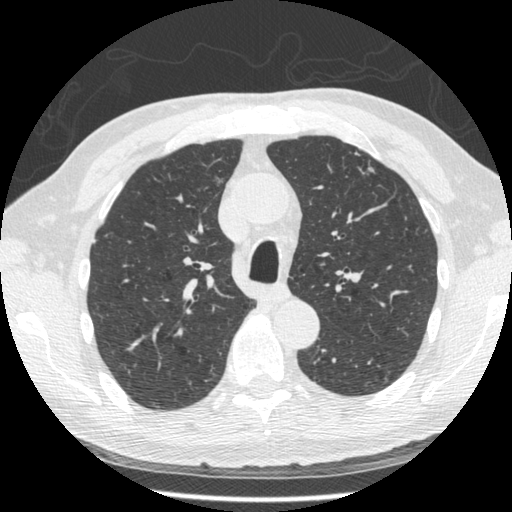
Axial chest CT slice 336 of 481 (counted from the lowest slice); tube voltage 120 kVp, convolution kernel STANDARD; slices 1.25 mm thick, image width 340 mm.
Two pulmonary nodules are outlined on this slice; from the image's left to its right: (1) Pulmonary nodule, outlined by one of the four readers. Box on this slice left=214, top=176, right=224, bottom=186, that reader's outline on this slice; longest diameter on this slice 7.2 mm. That reader's ratings, for the whole nodule: texture 2/5; margin 2/5; sphericity 4/5; calcification absent; internal structure soft tissue; subtlety 3/5; malignancy likelihood 3/5. (2) Pulmonary nodule outlined by two of the four readers; box left=366, top=160, right=375, bottom=175 (the union of the readers' outlines on this slice); longest diameter on this slice 7.8 mm on average over the two outlines (5.4–10.2 mm). The readers' prevailing ratings and who disagreed, for the whole nodule: texture split among the readers: 2/5 (one), 4/5 (one); margin split among the readers: 1/5 (indistinct) (one), 4/5 (one); sphericity split among the readers: 2/5 (one), 3/5 (ovoid) (one); calcification absent, both readers agreeing; internal structure soft tissue from both readers; subtlety split among the readers: 2/5 (one), 4/5 (one); malignancy likelihood split among the readers: 1/5 (one), 3/5 (one). Scale key (1–5): texture non-solid→solid, margin indistinct→circumscribed, sphericity linear→round, subtlety extremely subtle→obvious, malignancy likelihood highly unlikely→highly suspicious of cancer. Box edges are in pixels from the top-left corner of the image.